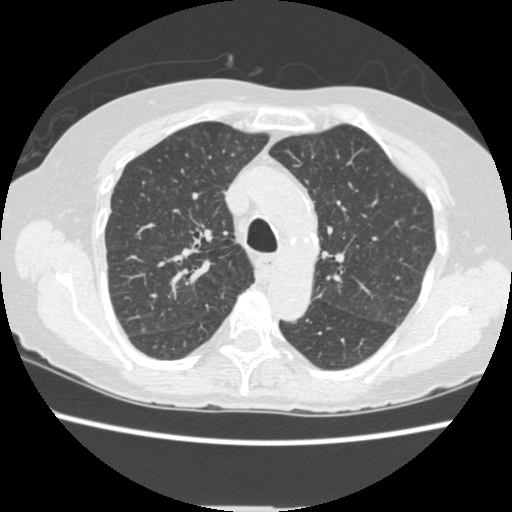
Axial chest CT slice 259 of 362 (counted from the lowest slice); 1.25 mm thick, image width 320 mm. This slice carries no reader outline of a nodule 3 mm or larger.
Scan settings: 120 kVp, STANDARD reconstruction kernel.